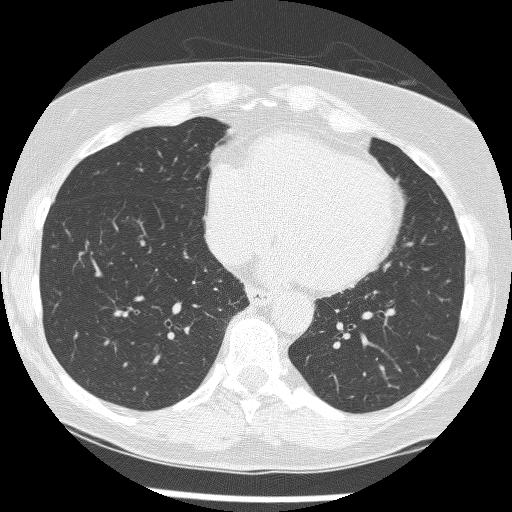
Slice 86/241 of a chest CT, counting up from the lowest; image width 300 mm, slice thickness 1.25 mm. Pulmonary nodule at left=139, top=239, right=146, bottom=247 (box = that reader's outline on this slice), outlined by one of the four readers; longest diameter on this slice 5.5 mm. That reader's ratings, for the whole nodule: texture 5/5 (solid); margin 4/5; sphericity 4/5; calcification absent; internal structure soft tissue; subtlety 1/5; malignancy likelihood 3/5. Scale key (1–5): texture non-solid→solid, margin indistinct→circumscribed, sphericity linear→round, subtlety extremely subtle→obvious, malignancy likelihood highly unlikely→highly suspicious of cancer. Box edges are in pixels from the top-left corner of the image.
Acquired at 120 kVp and reconstructed with the BONE kernel.